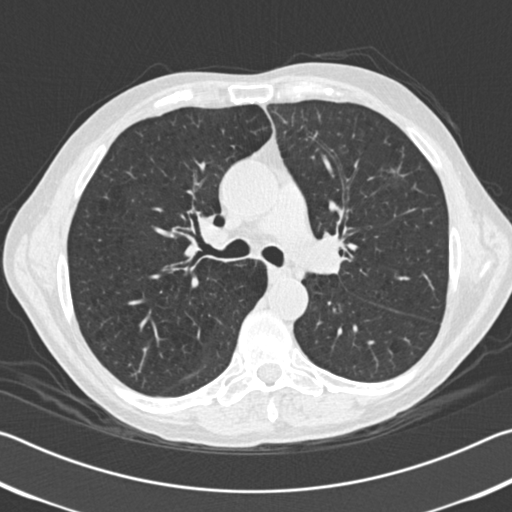
Chest CT, axial plane, 120 kVp, kernel B30f. Slice 116/192 from the bottom of the scan; thickness 2.00 mm; image width 340 mm.
Pulmonary nodule at left=379, top=168, right=406, bottom=186 (box = that reader's outline on this slice), outlined by one of the four readers; longest diameter on this slice 19.9 mm. That reader's ratings, for the whole nodule: texture 1/5 (non-solid); margin 2/5; sphericity 5/5 (round); calcification absent; internal structure soft tissue; subtlety 4/5; malignancy likelihood 3/5. Scale key (1–5): texture non-solid→solid, margin indistinct→circumscribed, sphericity linear→round, subtlety extremely subtle→obvious, malignancy likelihood highly unlikely→highly suspicious of cancer. Box edges are in pixels from the top-left corner of the image.